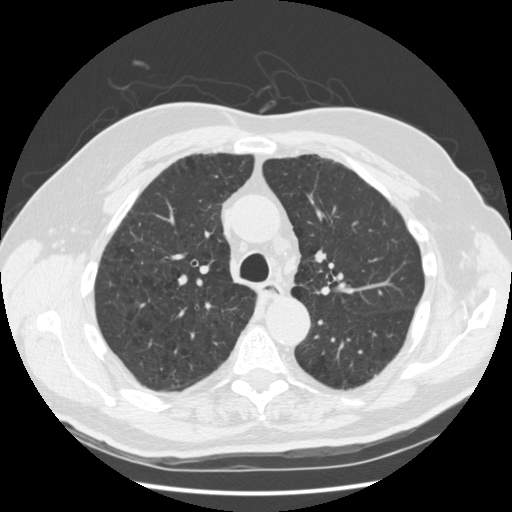
Axial slice 110 of 166 of a chest CT (slice 1 is the lowest), reconstructed with the STANDARD kernel at 120 kVp; 2.50 mm slice thickness and 370 mm image width.
No nodule 3 mm or larger was outlined here by any reader.